Chest CT, axial plane, 120 kVp, kernel B30f. Slice 393/456 from the bottom of the scan; thickness 0.75 mm; image width 286 mm.
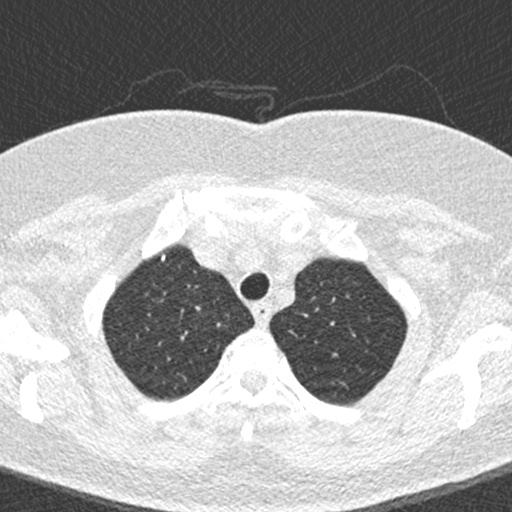
Pulmonary nodule outlined by one of the four readers; box left=161, top=254, right=165, bottom=261 (that reader's outline on this slice); longest diameter on this slice 4.1 mm. That reader's ratings, for the whole nodule: texture 5/5 (solid); margin 5/5 (circumscribed); sphericity 4/5; calcification solid calcification; internal structure soft tissue; subtlety 5/5; malignancy likelihood 1/5. Scale key (1–5): texture non-solid→solid, margin indistinct→circumscribed, sphericity linear→round, subtlety extremely subtle→obvious, malignancy likelihood highly unlikely→highly suspicious of cancer. Box edges are in pixels from the top-left corner of the image.